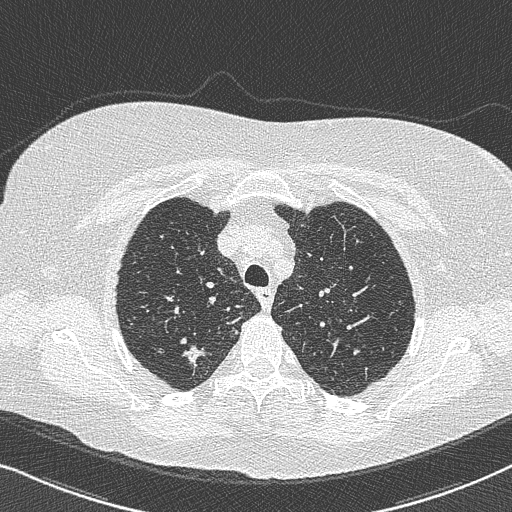
Chest CT, axial plane, 120 kVp, kernel B50f. Slice 583/733 from the bottom of the scan; thickness 0.60 mm; image width 326 mm.
Pulmonary nodule outlined by all four readers; box left=179, top=343, right=212, bottom=375 (the union of the readers' outlines on this slice); longest diameter on this slice 17.2 mm on average over the four outlines (13.6–21.2 mm). Ratings, by the readers' most common answer with dissent counted, for the whole nodule: texture 5/5 (solid) by three of four readers; the rest gave 4/5 (one); margin 3/5 by two of four readers; the rest gave 1/5 (indistinct) (one), 4/5 (one); sphericity 3/5 (ovoid) by two of four readers; the rest gave 2/5 (one), 5/5 (round) (one); calcification absent from all four readers; internal structure soft tissue from all four readers; most readers (three of four) put subtlety at 5/5, others 4/5 (one); malignancy likelihood 4/5 by three of four readers; the rest gave 5/5 (one). Scale key (1–5): texture non-solid→solid, margin indistinct→circumscribed, sphericity linear→round, subtlety extremely subtle→obvious, malignancy likelihood highly unlikely→highly suspicious of cancer. Box edges are in pixels from the top-left corner of the image.